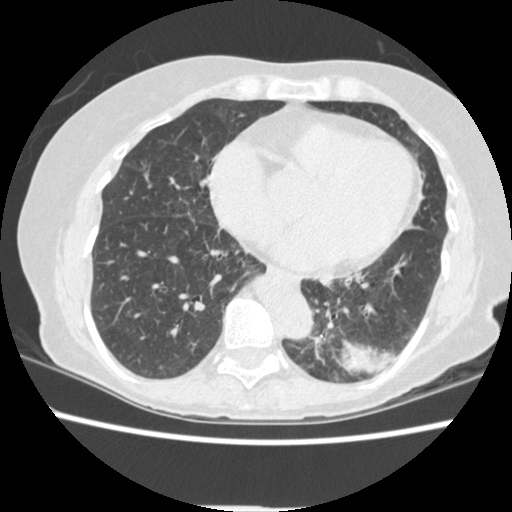
This is axial slice 120 of 362 (slice 1 is the lowest) of a chest CT; the image is 320 mm wide and the slice is 1.25 mm thick. Pulmonary nodule, outlined by one of the four readers. Box on this slice left=337, top=341, right=386, bottom=373, that reader's outline on this slice; longest diameter on this slice 31.0 mm. That reader's ratings, for the whole nodule: texture 5/5 (solid); margin 3/5; sphericity 4/5; calcification absent; internal structure soft tissue; subtlety 5/5; malignancy likelihood 4/5. Scale key (1–5): texture non-solid→solid, margin indistinct→circumscribed, sphericity linear→round, subtlety extremely subtle→obvious, malignancy likelihood highly unlikely→highly suspicious of cancer. Box edges are in pixels from the top-left corner of the image.
Scan settings: 120 kVp, STANDARD reconstruction kernel.